Axial slice 293 of 588 of a chest CT (slice 1 is the lowest), reconstructed with the B50f kernel at 120 kVp; 0.60 mm slice thickness and 263 mm image width.
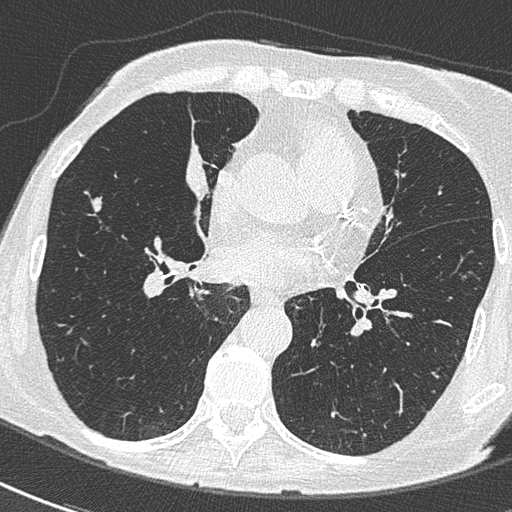
Pulmonary nodule outlined by all four readers; box left=90, top=196, right=103, bottom=213 (the union of the readers' outlines on this slice); median longest diameter on this slice 8.8 mm (readers' outlines 8.1–9.0 mm). Median ratings and the readers' spread, for the whole nodule: texture 5/5 (solid) from all four readers; margin 5/5 (circumscribed) at the median of four readers, spread 4/5 to 5/5 (circumscribed); median sphericity 3.5/5 (readers ranged 3/5 (ovoid) to 5/5 (round)); calcification absent, all four readers agreeing; internal structure soft tissue from all four readers; subtlety 5/5 at the median of four readers, spread 4–5; malignancy likelihood 3/5 at the median of four readers, spread 2–3. Scale key (1–5): texture non-solid→solid, margin indistinct→circumscribed, sphericity linear→round, subtlety extremely subtle→obvious, malignancy likelihood highly unlikely→highly suspicious of cancer. Box edges are in pixels from the top-left corner of the image.